Chest CT, axial plane, 120 kVp, kernel STANDARD. Slice 221/258 from the bottom of the scan; thickness 1.25 mm; image width 440 mm.
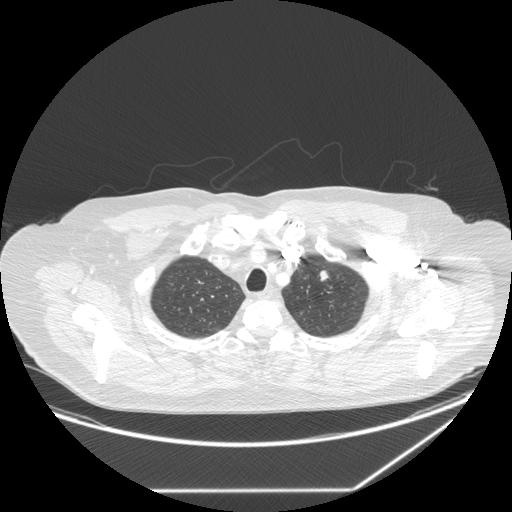
Pulmonary nodule outlined by all four readers; box left=320, top=270, right=329, bottom=282 (the union of the readers' outlines on this slice); longest diameter on this slice 9.8 mm on average over the four outlines (8.2–10.9 mm). Ratings, by the readers' most common answer with dissent counted, for the whole nodule: texture 5/5 (solid) from all four readers; margin split among the readers: 4/5 (two), 5/5 (circumscribed) (two); sphericity 3/5 (ovoid) by two of four readers; the rest gave 4/5 (one), 5/5 (round) (one); calcification absent, all four readers agreeing; internal structure soft tissue from all four readers; most readers (three of four) put subtlety at 5/5, others 4/5 (one); malignancy likelihood split among the readers: 3/5 (two), 4/5 (two). Scale key (1–5): texture non-solid→solid, margin indistinct→circumscribed, sphericity linear→round, subtlety extremely subtle→obvious, malignancy likelihood highly unlikely→highly suspicious of cancer. Box edges are in pixels from the top-left corner of the image.